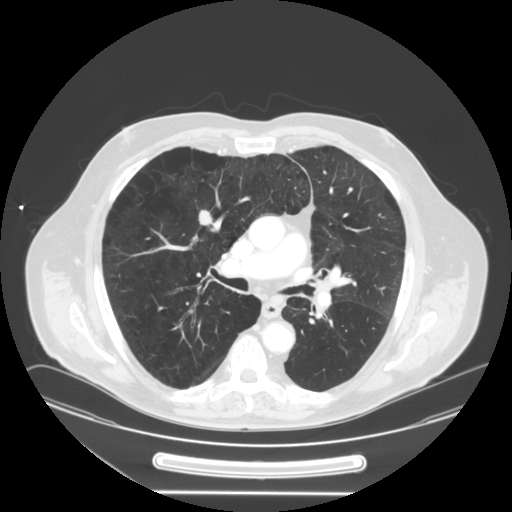
Chest CT, axial plane, 120 kVp, kernel STANDARD. Slice 91/148 from the bottom of the scan; thickness 2.50 mm; image width 440 mm.
Pulmonary nodule at left=189, top=209, right=214, bottom=247 (box = the union of the readers' outlines on this slice), outlined three times (the source holds two more outlines, not used); the three outlines give a longest diameter on this slice between 14.6 and 35.7 mm. Ratings across the readers, for the whole nodule: texture 5/5 (solid) from all three readers; margin from 2/5 to 5/5 (circumscribed) across the three readers; sphericity from 2/5 to 3/5 (ovoid) across the three readers; calcification absent from all three readers; internal structure soft tissue from all three readers; subtlety 5/5, all three readers agreeing; malignancy likelihood 3–5/5 (the readers disagree). Scale key (1–5): texture non-solid→solid, margin indistinct→circumscribed, sphericity linear→round, subtlety extremely subtle→obvious, malignancy likelihood highly unlikely→highly suspicious of cancer. Box edges are in pixels from the top-left corner of the image.